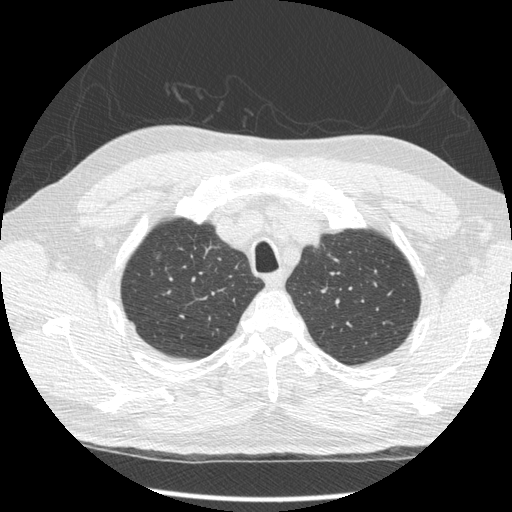
Axial chest CT slice 377 of 452 (counted from the lowest slice); 1.25 mm thick, image width 360 mm. Pulmonary nodule at left=154, top=251, right=161, bottom=262 (box = the union of the readers' outlines on this slice), outlined by three of the four readers, two of them on this slice; longest diameter on this slice 5.9 mm on average over the two outlines (3.5–8.2 mm). The readers' prevailing ratings and who disagreed, for the whole nodule: most readers (two of three) put texture at 1/5 (non-solid), others 4/5 (one); most readers (two of three) put margin at 2/5, others 3/5 (one); sphericity split among the readers: 3/5 (ovoid) (one), 4/5 (one), 5/5 (round) (one); calcification absent, all three readers agreeing; internal structure soft tissue, all three readers agreeing; subtlety 1/5 by two of three readers; the rest gave 4/5 (one); malignancy likelihood 3/5 by two of three readers; the rest gave 5/5 (one). Scale key (1–5): texture non-solid→solid, margin indistinct→circumscribed, sphericity linear→round, subtlety extremely subtle→obvious, malignancy likelihood highly unlikely→highly suspicious of cancer. Box edges are in pixels from the top-left corner of the image.
Acquired at 120 kVp and reconstructed with the STANDARD kernel.